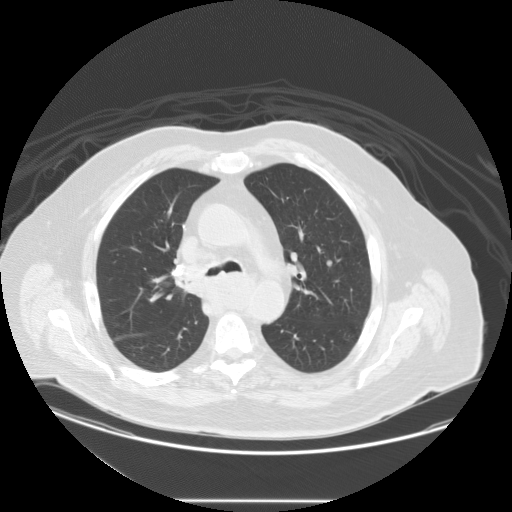
This is axial slice 93 of 133 (slice 1 is the lowest) of a chest CT; the image is 440 mm wide and the slice is 2.50 mm thick. Pulmonary nodule at left=326, top=259, right=333, bottom=268 (box = the union of the readers' outlines on this slice), outlined by all four readers; median longest diameter on this slice 7.0 mm (readers' outlines 6.3–7.7 mm). Median ratings and the readers' spread, for the whole nodule: texture 5/5 (solid), all four readers agreeing; margin 5/5 (circumscribed) from all four readers; median sphericity 5/5 (round) (readers ranged 4/5 to 5/5 (round)); calcification absent, all four readers agreeing; internal structure soft tissue, all four readers agreeing; subtlety 3/5 at the median of four readers, spread 1–4; median malignancy likelihood 2.5/5 (readers ranged 2–3). Scale key (1–5): texture non-solid→solid, margin indistinct→circumscribed, sphericity linear→round, subtlety extremely subtle→obvious, malignancy likelihood highly unlikely→highly suspicious of cancer. Box edges are in pixels from the top-left corner of the image.
Tube voltage 120 kVp; convolution kernel STANDARD.